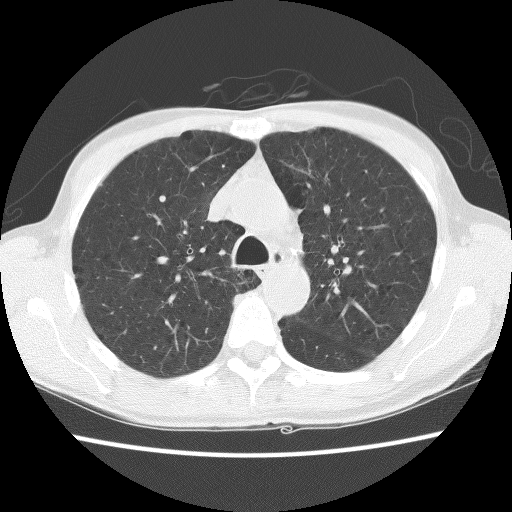
Axial chest CT slice 91 of 128 (counted from the lowest slice); 2.50 mm thick, image width 313 mm. None of the four readers outlined a nodule of 3 mm or more on this slice.
Tube voltage 140 kVp; convolution kernel BONE.